Axial chest CT slice 390 of 490 (counted from the lowest slice); tube voltage 120 kVp, convolution kernel STANDARD; slices 1.25 mm thick, image width 280 mm.
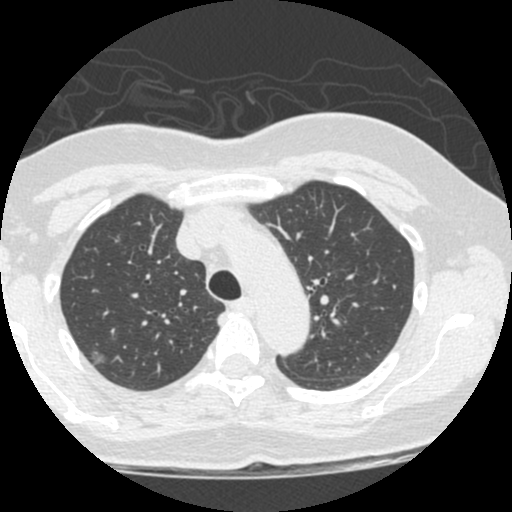
Pulmonary nodule outlined by three of the four readers; box left=87, top=347, right=109, bottom=365 (the union of the readers' outlines on this slice); median longest diameter on this slice 10.9 mm (readers' outlines 8.1–12.5 mm). Median ratings and the readers' spread, for the whole nodule: median texture 1/5 (non-solid) (readers ranged 1/5 (non-solid) to 5/5 (solid)); median margin 2/5 (readers ranged 2/5 to 4/5); median sphericity 4/5 (readers ranged 3/5 (ovoid) to 5/5 (round)); calcification absent, all three readers agreeing; internal structure soft tissue, all three readers agreeing; subtlety 5/5 at the median of three readers, spread 1–5; median malignancy likelihood 3/5 (readers ranged 2–5). Scale key (1–5): texture non-solid→solid, margin indistinct→circumscribed, sphericity linear→round, subtlety extremely subtle→obvious, malignancy likelihood highly unlikely→highly suspicious of cancer. Box edges are in pixels from the top-left corner of the image.